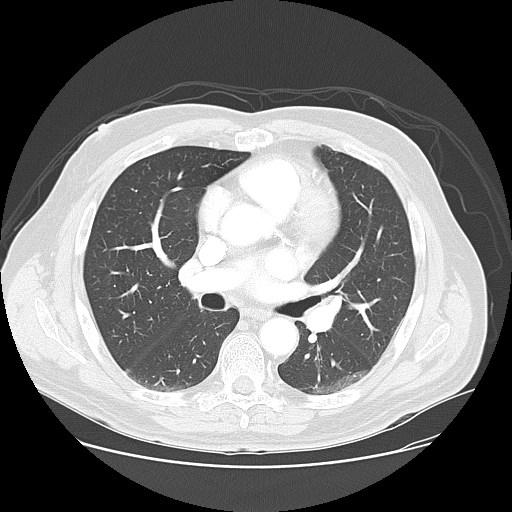
Chest CT, axial plane, 120 kVp, kernel LUNG. Slice 88/143 from the bottom of the scan; thickness 2.50 mm; image width 400 mm.
No nodule 3 mm or larger was outlined here by any reader.